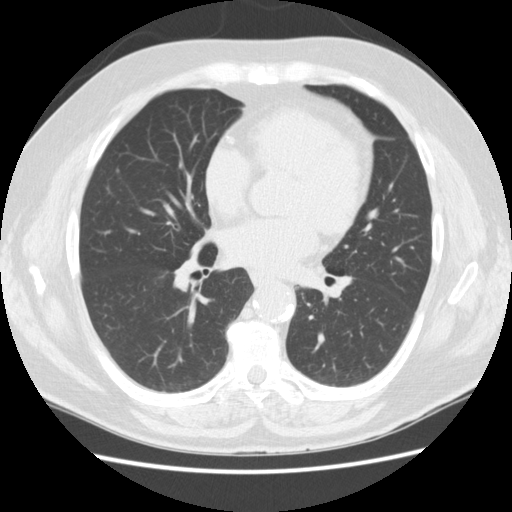
Axial chest CT slice 77 of 148 (counted from the lowest slice); tube voltage 120 kVp, convolution kernel STANDARD; slices 2.50 mm thick, image width 360 mm.
Pulmonary nodule at left=116, top=168, right=120, bottom=173 (box = the union of the readers' outlines on this slice), outlined by three of the four readers; longest diameter on this slice 3.6 mm on average over the three outlines (3.5–3.8 mm). The readers' prevailing ratings and who disagreed, for the whole nodule: texture 5/5 (solid) by two of three readers; the rest gave 4/5 (one); most readers (two of three) put margin at 4/5, others 5/5 (circumscribed) (one); most readers (two of three) put sphericity at 5/5 (round), others 4/5 (one); calcification absent from all three readers; internal structure soft tissue from all three readers; subtlety split among the readers: 2/5 (one), 3/5 (one), 4/5 (one); malignancy likelihood 2/5, all three readers agreeing. Scale key (1–5): texture non-solid→solid, margin indistinct→circumscribed, sphericity linear→round, subtlety extremely subtle→obvious, malignancy likelihood highly unlikely→highly suspicious of cancer. Box edges are in pixels from the top-left corner of the image.